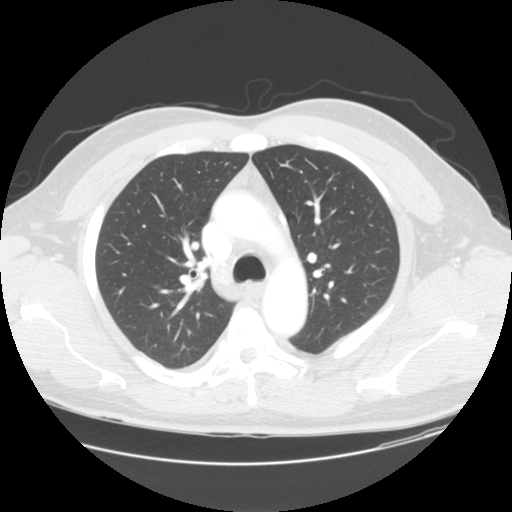
Chest CT, axial plane, 120 kVp, kernel STANDARD. Slice 102/144 from the bottom of the scan; thickness 2.50 mm; image width 400 mm.
The readers outlined no nodule of 3 mm or more on this slice.